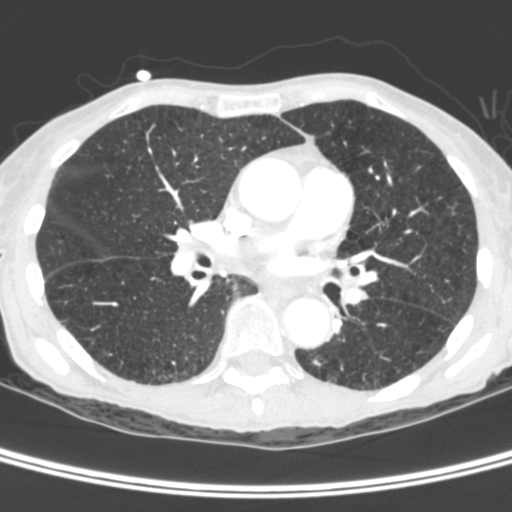
Axial chest CT slice 200 of 400 (counted from the lowest slice); 1.50 mm thick, image width 270 mm. Pulmonary nodule outlined by three of the four readers; box left=311, top=359, right=322, bottom=367 (the union of the readers' outlines on this slice); longest diameter on this slice 5.5 mm on average over the three outlines (4.7–6.4 mm). The readers' prevailing ratings and who disagreed, for the whole nodule: texture 5/5 (solid) from all three readers; most readers (two of three) put margin at 4/5, others 3/5 (one); sphericity 3/5 (ovoid) by two of three readers; the rest gave 2/5 (one); calcification absent from all three readers; internal structure soft tissue, all three readers agreeing; most readers (two of three) put subtlety at 3/5, others 5/5 (one); malignancy likelihood split among the readers: 1/5 (one), 2/5 (one), 4/5 (one). Scale key (1–5): texture non-solid→solid, margin indistinct→circumscribed, sphericity linear→round, subtlety extremely subtle→obvious, malignancy likelihood highly unlikely→highly suspicious of cancer. Box edges are in pixels from the top-left corner of the image.
Tube voltage 120 kVp; convolution kernel C.